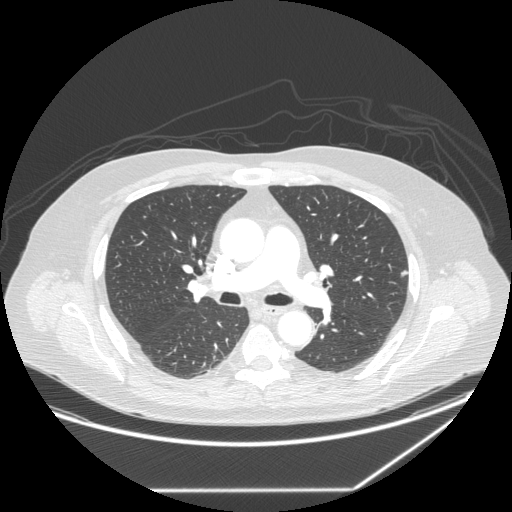
Chest CT, axial plane, 120 kVp, kernel STANDARD. Slice 159/258 from the bottom of the scan; thickness 1.25 mm; image width 440 mm.
Pulmonary nodule outlined by two of the four readers; box left=401, top=270, right=408, bottom=277 (the union of the readers' outlines on this slice); the two outlines give a longest diameter on this slice of 7.4 mm. The readers' ratings, as ranges where they differ, for the whole nodule: texture 3/5 (part-solid), both readers agreeing; margin from 2/5 to 3/5 across the two readers; sphericity from 3/5 (ovoid) to 4/5 across the two readers; calcification absent from both readers; internal structure soft tissue, both readers agreeing; subtlety 4–5/5 (the readers disagree); malignancy likelihood 3/5 from both readers. Scale key (1–5): texture non-solid→solid, margin indistinct→circumscribed, sphericity linear→round, subtlety extremely subtle→obvious, malignancy likelihood highly unlikely→highly suspicious of cancer. Box edges are in pixels from the top-left corner of the image.